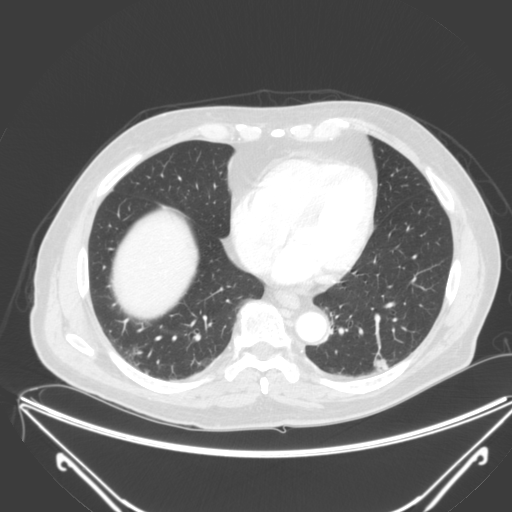
Axial chest CT slice 77 of 250 (counted from the lowest slice); tube voltage 120 kVp, convolution kernel B; slices 2.00 mm thick, image width 427 mm.
Pulmonary nodule at left=372, top=359, right=389, bottom=372 (box = the union of the readers' outlines on this slice), outlined by all four readers; the four outlines give a longest diameter on this slice between 10.9 and 14.8 mm. The readers' ratings, as ranges where they differ, for the whole nodule: texture from 4/5 to 5/5 (solid) across the four readers; margin from 2/5 to 4/5 across the four readers; sphericity from 3/5 (ovoid) to 5/5 (round) across the four readers; calcification absent, all four readers agreeing; internal structure soft tissue from all four readers; subtlety 5/5, all four readers agreeing; malignancy likelihood from 3/5 to 5/5 across the four readers. Scale key (1–5): texture non-solid→solid, margin indistinct→circumscribed, sphericity linear→round, subtlety extremely subtle→obvious, malignancy likelihood highly unlikely→highly suspicious of cancer. Box edges are in pixels from the top-left corner of the image.